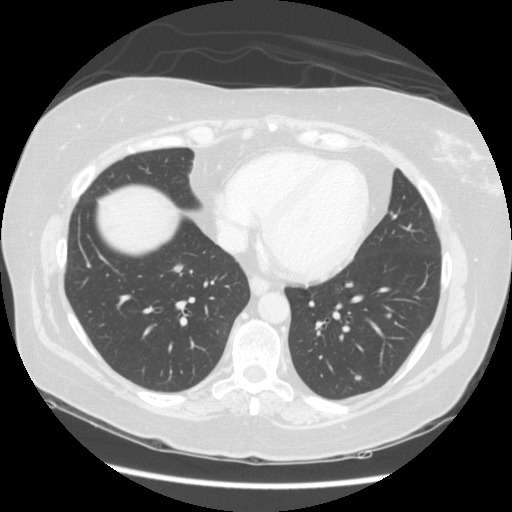
One axial slice (49 of 123, counting up from the lowest) of a chest CT acquired at 140 kVp with the STANDARD kernel; the image is 360 mm wide and the slice is 2.50 mm thick.
Two pulmonary nodules are outlined on this slice; from the image's left to its right: (1) Pulmonary nodule, outlined by all four readers. Box on this slice left=171, top=263, right=184, bottom=273, the union of the readers' outlines on this slice; longest diameter on this slice 7.6–9.8 mm across the four outlines. Ratings across the readers, for the whole nodule: texture from 3/5 (part-solid) to 5/5 (solid) across the four readers; margin from 2/5 to 4/5 across the four readers; sphericity from 3/5 (ovoid) to 5/5 (round) across the four readers; calcification absent, all four readers agreeing; internal structure soft tissue, all four readers agreeing; subtlety rated between 2 and 5 out of 5 by the four readers; malignancy likelihood 3–4/5 (the readers disagree). (2) Pulmonary nodule at left=354, top=375, right=362, bottom=381 (box = that reader's outline on this slice), outlined by one of the four readers; longest diameter on this slice 6.3 mm. That reader's ratings, for the whole nodule: texture 4/5; margin 2/5; sphericity 3/5 (ovoid); calcification absent; internal structure soft tissue; subtlety 4/5; malignancy likelihood 3/5. Scale key (1–5): texture non-solid→solid, margin indistinct→circumscribed, sphericity linear→round, subtlety extremely subtle→obvious, malignancy likelihood highly unlikely→highly suspicious of cancer. Box edges are in pixels from the top-left corner of the image.